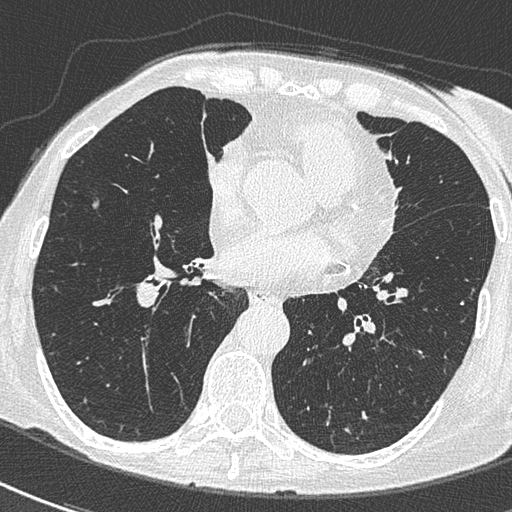
Chest CT, axial plane, 120 kVp, kernel B50f. Slice 279/588 from the bottom of the scan; thickness 0.60 mm; image width 263 mm.
Pulmonary nodule outlined by all four readers; box left=91, top=197, right=100, bottom=209 (the union of the readers' outlines on this slice); median longest diameter on this slice 4.6 mm (readers' outlines 3.9–6.7 mm). Ratings, median across the readers with their spread, for the whole nodule: texture 5/5 (solid), all four readers agreeing; margin 5/5 (circumscribed) at the median of four readers, spread 4/5 to 5/5 (circumscribed); median sphericity 3.5/5 (readers ranged 3/5 (ovoid) to 5/5 (round)); calcification absent, all four readers agreeing; internal structure soft tissue, all four readers agreeing; median subtlety 5/5 (readers ranged 4–5); median malignancy likelihood 3/5 (readers ranged 2–3). Scale key (1–5): texture non-solid→solid, margin indistinct→circumscribed, sphericity linear→round, subtlety extremely subtle→obvious, malignancy likelihood highly unlikely→highly suspicious of cancer. Box edges are in pixels from the top-left corner of the image.